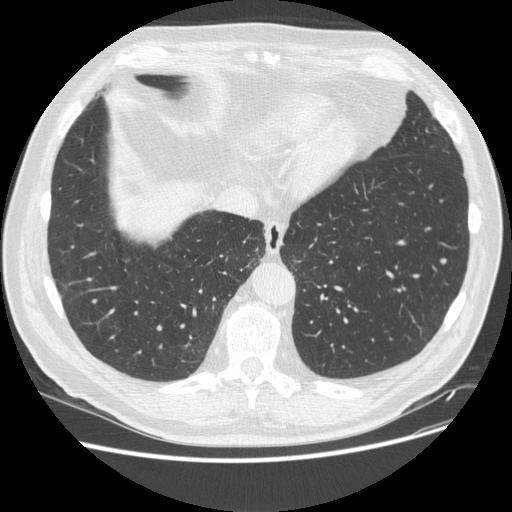
Axial chest CT slice 153 of 513 (counted from the lowest slice); tube voltage 120 kVp, convolution kernel STANDARD; slices 1.25 mm thick, image width 380 mm.
Pulmonary nodule, outlined by one of the four readers. Box on this slice left=440, top=258, right=447, bottom=264, that reader's outline on this slice; longest diameter on this slice 5.7 mm. That reader's ratings, for the whole nodule: texture 5/5 (solid); margin 5/5 (circumscribed); sphericity 5/5 (round); calcification absent; internal structure soft tissue; subtlety 3/5; malignancy likelihood 2/5. Scale key (1–5): texture non-solid→solid, margin indistinct→circumscribed, sphericity linear→round, subtlety extremely subtle→obvious, malignancy likelihood highly unlikely→highly suspicious of cancer. Box edges are in pixels from the top-left corner of the image.